Axial slice 274 of 477 of a chest CT (slice 1 is the lowest), reconstructed with the STANDARD kernel at 120 kVp; 1.25 mm slice thickness and 400 mm image width.
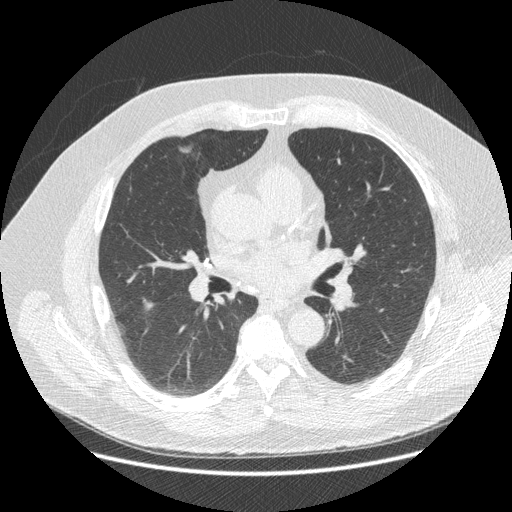
Pulmonary nodule outlined by all four readers, two of them on this slice; box left=143, top=299, right=153, bottom=311 (the union of the readers' outlines on this slice); the two outlines give a longest diameter on this slice between 9.5 and 10.0 mm. Ratings across the readers, for the whole nodule: texture from 1/5 (non-solid) to 5/5 (solid) across the four readers; margin from 2/5 to 5/5 (circumscribed) across the four readers; sphericity from 2/5 to 4/5 across the four readers; calcification absent, all four readers agreeing; internal structure soft tissue from all four readers; subtlety from 3/5 to 5/5 across the four readers; malignancy likelihood from 2/5 to 4/5 across the four readers. Scale key (1–5): texture non-solid→solid, margin indistinct→circumscribed, sphericity linear→round, subtlety extremely subtle→obvious, malignancy likelihood highly unlikely→highly suspicious of cancer. Box edges are in pixels from the top-left corner of the image.